Axial chest CT slice 51 of 150 (counted from the lowest slice); tube voltage 120 kVp, convolution kernel STANDARD; slices 2.50 mm thick, image width 420 mm.
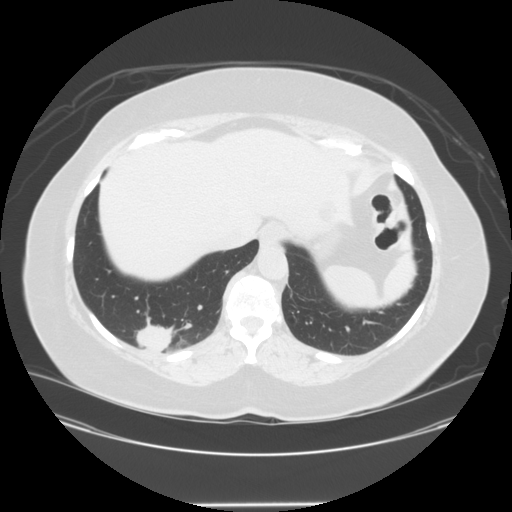
Pulmonary nodule outlined by three of the four readers; box left=136, top=323, right=170, bottom=350 (the union of the readers' outlines on this slice); the three outlines give a longest diameter on this slice between 23.9 and 28.1 mm. The readers' ratings, as ranges where they differ, for the whole nodule: texture 5/5 (solid), all three readers agreeing; margin from 2/5 to 4/5 across the three readers; sphericity from 3/5 (ovoid) to 5/5 (round) across the three readers; calcification absent, all three readers agreeing; internal structure soft tissue, all three readers agreeing; subtlety 5/5, all three readers agreeing; malignancy likelihood 5/5, all three readers agreeing. Scale key (1–5): texture non-solid→solid, margin indistinct→circumscribed, sphericity linear→round, subtlety extremely subtle→obvious, malignancy likelihood highly unlikely→highly suspicious of cancer. Box edges are in pixels from the top-left corner of the image.